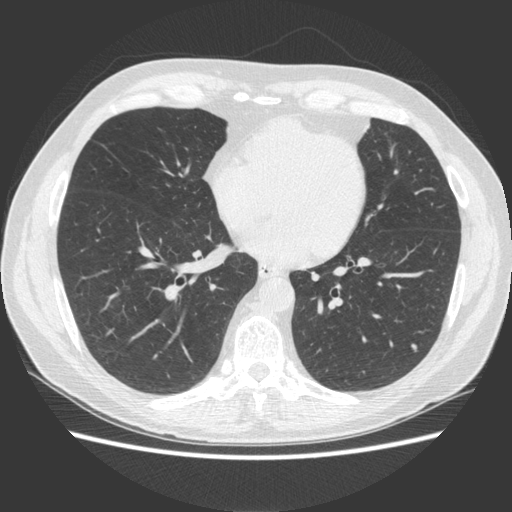
Slice 198/500 of a chest CT, counting up from the lowest; image width 360 mm, slice thickness 1.25 mm. Pulmonary nodule, outlined by three of the four readers. Box on this slice left=411, top=344, right=417, bottom=352, the union of the readers' outlines on this slice; the three outlines give a longest diameter on this slice between 5.1 and 6.5 mm. Ratings across the readers, for the whole nodule: texture from 4/5 to 5/5 (solid) across the three readers; margin from 4/5 to 5/5 (circumscribed) across the three readers; sphericity from 3/5 (ovoid) to 5/5 (round) across the three readers; calcification absent, all three readers agreeing; internal structure soft tissue, all three readers agreeing; subtlety from 4/5 to 5/5 across the three readers; malignancy likelihood rated between 2 and 4 out of 5 by the three readers. Scale key (1–5): texture non-solid→solid, margin indistinct→circumscribed, sphericity linear→round, subtlety extremely subtle→obvious, malignancy likelihood highly unlikely→highly suspicious of cancer. Box edges are in pixels from the top-left corner of the image.
Scan settings: 120 kVp, STANDARD reconstruction kernel.